Axial chest CT slice 134 of 150 (counted from the lowest slice); tube voltage 120 kVp, convolution kernel STANDARD; slices 2.50 mm thick, image width 420 mm.
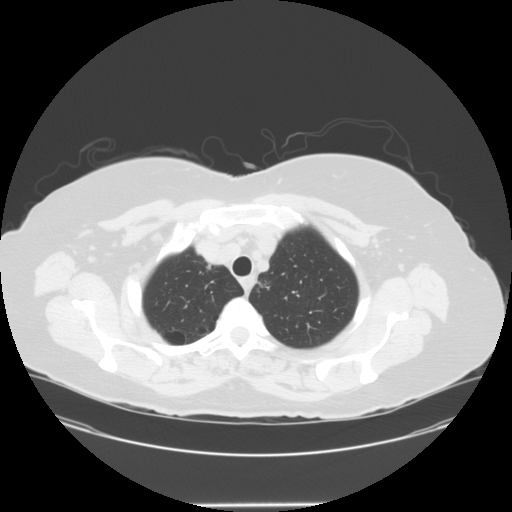
Pulmonary nodule at left=208, top=264, right=213, bottom=269 (box = the union of the readers' outlines on this slice), outlined by two of the four readers; longest diameter on this slice 4.8 mm across the two outlines. Ratings across the readers, for the whole nodule: texture 5/5 (solid), both readers agreeing; margin 5/5 (circumscribed) from both readers; sphericity 5/5 (round), both readers agreeing; calcification solid calcification from both readers; internal structure soft tissue from both readers; subtlety 5/5 from both readers; malignancy likelihood 1/5 from both readers. Scale key (1–5): texture non-solid→solid, margin indistinct→circumscribed, sphericity linear→round, subtlety extremely subtle→obvious, malignancy likelihood highly unlikely→highly suspicious of cancer. Box edges are in pixels from the top-left corner of the image.